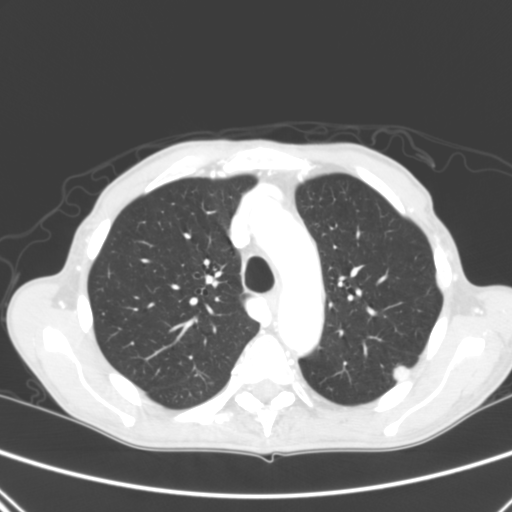
Slice 210/290 of a chest CT, counting up from the lowest; image width 327 mm, slice thickness 2.00 mm. Pulmonary nodule at left=391, top=364, right=410, bottom=382 (box = the union of the readers' outlines on this slice), outlined by all four readers; the four outlines give a longest diameter on this slice between 10.1 and 12.9 mm. Ratings across the readers, for the whole nodule: texture from 4/5 to 5/5 (solid) across the four readers; margin from 4/5 to 5/5 (circumscribed) across the four readers; sphericity from 3/5 (ovoid) to 5/5 (round) across the four readers; calcification: absent (three), laminated calcification (one); internal structure soft tissue, all four readers agreeing; subtlety from 4/5 to 5/5 across the four readers; malignancy likelihood 2–5/5 (the readers disagree). Scale key (1–5): texture non-solid→solid, margin indistinct→circumscribed, sphericity linear→round, subtlety extremely subtle→obvious, malignancy likelihood highly unlikely→highly suspicious of cancer. Box edges are in pixels from the top-left corner of the image.
Scan settings: 120 kVp, B reconstruction kernel.